Axial slice 57 of 103 of a chest CT (slice 1 is the lowest), reconstructed with the BONE kernel at 140 kVp; 2.50 mm slice thickness and 289 mm image width.
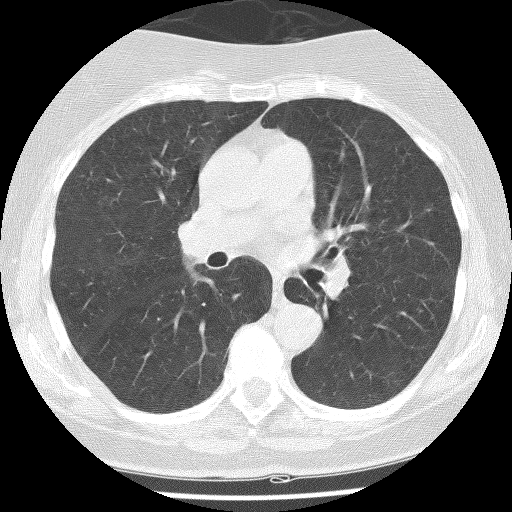
This slice carries no reader outline of a nodule 3 mm or larger.